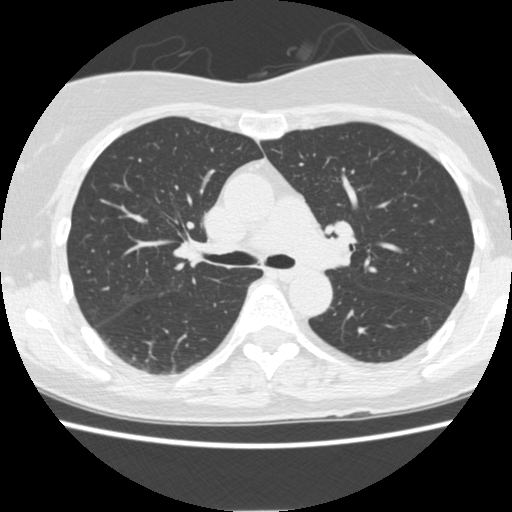
Axial chest CT slice 278 of 484 (counted from the lowest slice); 1.25 mm thick, image width 320 mm. The readers outlined no nodule of 3 mm or more on this slice.
Tube voltage 120 kVp; convolution kernel STANDARD.